Axial slice 62 of 130 of a chest CT (slice 1 is the lowest), reconstructed with the LUNG kernel at 120 kVp; 2.50 mm slice thickness and 340 mm image width.
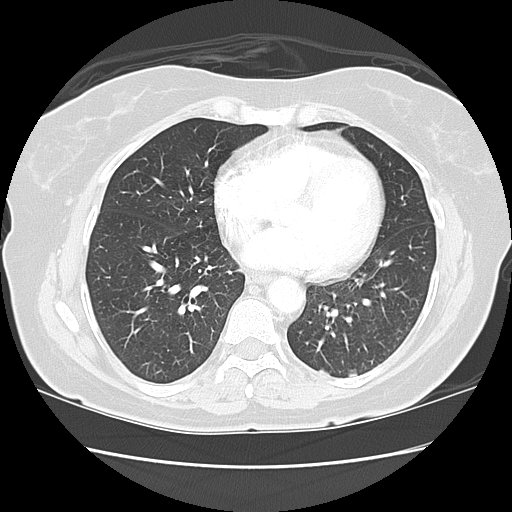
This slice carries no reader outline of a nodule 3 mm or larger.